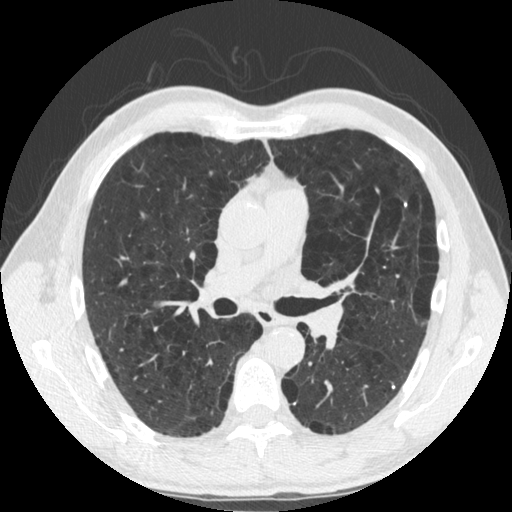
Axial slice 308 of 535 of a chest CT (slice 1 is the lowest), reconstructed with the STANDARD kernel at 120 kVp; 1.25 mm slice thickness and 340 mm image width.
Pulmonary nodule, outlined by all four readers, one of them on this slice. Box on this slice left=188, top=417, right=195, bottom=420, the one reader's outline on this slice; longest diameter on this slice 5.1 mm. Ratings, by the readers' most common answer with dissent counted, for the whole nodule: texture 5/5 (solid), all four readers agreeing; margin 5/5 (circumscribed), all four readers agreeing; sphericity 5/5 (round) by two of four readers; the rest gave 3/5 (ovoid) (one), 4/5 (one); calcification absent by three of four readers, laminated calcification (one); internal structure soft tissue, all four readers agreeing; subtlety 5/5, all four readers agreeing; malignancy likelihood 1/5 by two of four readers; the rest gave 4/5 (one), 5/5 (one). Scale key (1–5): texture non-solid→solid, margin indistinct→circumscribed, sphericity linear→round, subtlety extremely subtle→obvious, malignancy likelihood highly unlikely→highly suspicious of cancer. Box edges are in pixels from the top-left corner of the image.